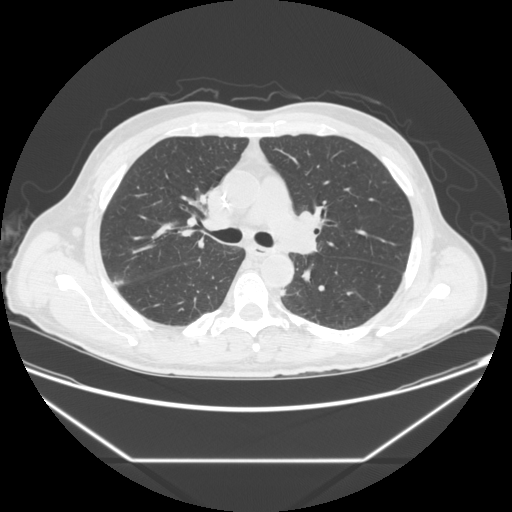
Axial chest CT slice 141 of 251 (counted from the lowest slice); 1.25 mm thick, image width 414 mm. Two pulmonary nodules are outlined on this slice; from the image's left to its right: (1) Pulmonary nodule outlined by all four readers, three of them on this slice; box left=113, top=279, right=124, bottom=286 (the union of the readers' outlines on this slice); the three outlines give a longest diameter on this slice between 6.2 and 9.8 mm. The readers' ratings, as ranges where they differ, for the whole nodule: texture 5/5 (solid), all four readers agreeing; margin from 2/5 to 5/5 (circumscribed) across the four readers; sphericity from 3/5 (ovoid) to 4/5 across the four readers; calcification absent from all four readers; internal structure soft tissue, all four readers agreeing; subtlety from 3/5 to 4/5 across the four readers; malignancy likelihood rated between 2 and 3 out of 5 by the four readers. (2) Pulmonary nodule outlined by three of the four readers; box left=280, top=289, right=287, bottom=297 (the union of the readers' outlines on this slice); longest diameter on this slice 6.5 mm on average over the three outlines (5.8–7.2 mm). The readers' prevailing ratings and who disagreed, for the whole nodule: texture 5/5 (solid), all three readers agreeing; most readers (two of three) put margin at 4/5, others 5/5 (circumscribed) (one); sphericity split among the readers: 3/5 (ovoid) (one), 4/5 (one), 5/5 (round) (one); calcification absent, all three readers agreeing; internal structure soft tissue, all three readers agreeing; subtlety split among the readers: 1/5 (one), 2/5 (one), 5/5 (one); malignancy likelihood 3/5 by two of three readers; the rest gave 2/5 (one). Scale key (1–5): texture non-solid→solid, margin indistinct→circumscribed, sphericity linear→round, subtlety extremely subtle→obvious, malignancy likelihood highly unlikely→highly suspicious of cancer. Box edges are in pixels from the top-left corner of the image.
Acquired at 120 kVp and reconstructed with the STANDARD kernel.